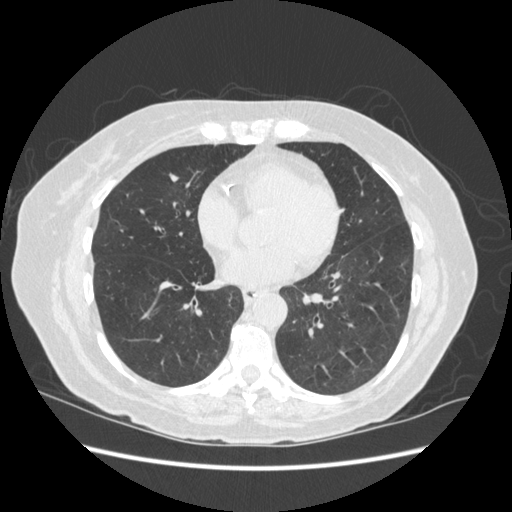
Slice 220/513 of a chest CT, counting up from the lowest; image width 360 mm, slice thickness 1.25 mm. Pulmonary nodule, outlined by three of the four readers. Box on this slice left=169, top=173, right=180, bottom=183, the union of the readers' outlines on this slice; median longest diameter on this slice 7.9 mm (readers' outlines 6.0–8.0 mm). Ratings, median across the readers with their spread, for the whole nodule: texture 5/5 (solid) at the median of three readers, spread 4/5 to 5/5 (solid); median margin 4/5 (readers ranged 3/5 to 5/5 (circumscribed)); sphericity 3/5 (ovoid) from all three readers; calcification absent from all three readers; internal structure soft tissue, all three readers agreeing; subtlety 4/5 from all three readers; malignancy likelihood 3/5 at the median of three readers, spread 1–4. Scale key (1–5): texture non-solid→solid, margin indistinct→circumscribed, sphericity linear→round, subtlety extremely subtle→obvious, malignancy likelihood highly unlikely→highly suspicious of cancer. Box edges are in pixels from the top-left corner of the image.
Tube voltage 120 kVp; convolution kernel STANDARD.